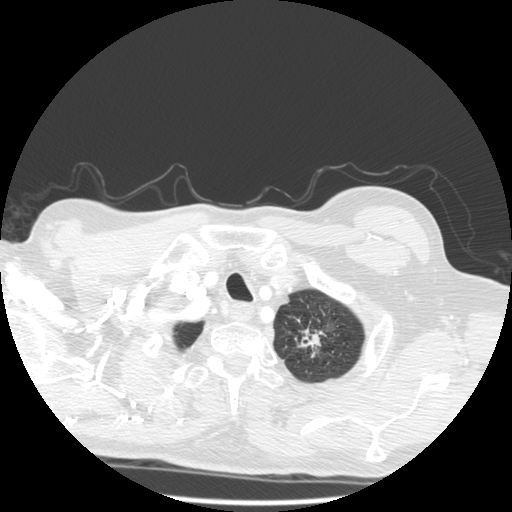
Axial slice 472 of 501 of a chest CT (slice 1 is the lowest), reconstructed with the STANDARD kernel at 140 kVp; 1.25 mm slice thickness and 360 mm image width.
Pulmonary nodule at left=297, top=328, right=326, bottom=350 (box = the union of the readers' outlines on this slice), outlined by three of the four readers; longest diameter on this slice 8.2–22.1 mm across the three outlines. The readers' ratings, as ranges where they differ, for the whole nodule: texture from 4/5 to 5/5 (solid) across the three readers; margin from 1/5 (indistinct) to 5/5 (circumscribed) across the three readers; sphericity from 2/5 to 5/5 (round) across the three readers; calcification absent from all three readers; internal structure soft tissue from all three readers; subtlety 5/5 from all three readers; malignancy likelihood from 4/5 to 5/5 across the three readers. Scale key (1–5): texture non-solid→solid, margin indistinct→circumscribed, sphericity linear→round, subtlety extremely subtle→obvious, malignancy likelihood highly unlikely→highly suspicious of cancer. Box edges are in pixels from the top-left corner of the image.